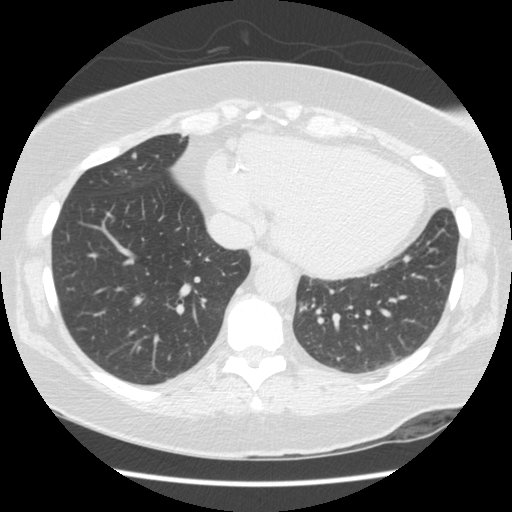
One axial slice (51 of 154, counting up from the lowest) of a chest CT acquired at 120 kVp with the STANDARD kernel; the image is 330 mm wide and the slice is 2.50 mm thick.
Two pulmonary nodules are outlined on this slice; from the image's left to its right: (1) Pulmonary nodule, outlined by three of the four readers. Box on this slice left=131, top=152, right=137, bottom=159, the union of the readers' outlines on this slice; longest diameter on this slice 4.1–4.9 mm across the three outlines. Ratings across the readers, for the whole nodule: texture 5/5 (solid) from all three readers; margin from 4/5 to 5/5 (circumscribed) across the three readers; sphericity from 4/5 to 5/5 (round) across the three readers; calcification absent, all three readers agreeing; internal structure soft tissue, all three readers agreeing; subtlety from 2/5 to 4/5 across the three readers; malignancy likelihood rated between 1 and 3 out of 5 by the three readers. (2) Pulmonary nodule, outlined by one of the four readers. Box on this slice left=300, top=305, right=306, bottom=312, that reader's outline on this slice; longest diameter on this slice 5.5 mm. That reader's ratings, for the whole nodule: texture 4/5; margin 3/5; sphericity 2/5; calcification absent; internal structure soft tissue; subtlety 4/5; malignancy likelihood 1/5. Scale key (1–5): texture non-solid→solid, margin indistinct→circumscribed, sphericity linear→round, subtlety extremely subtle→obvious, malignancy likelihood highly unlikely→highly suspicious of cancer. Box edges are in pixels from the top-left corner of the image.